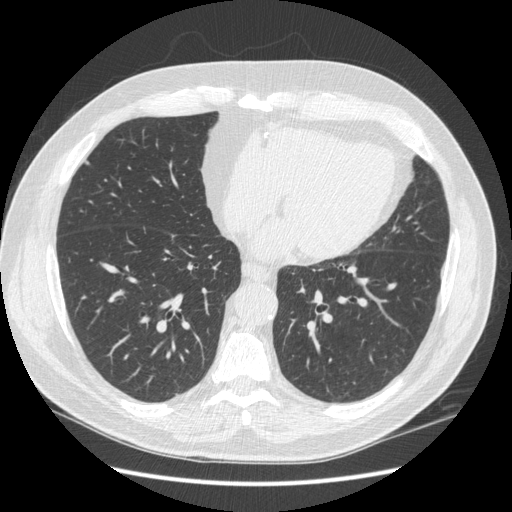
One axial slice (177 of 462, counting up from the lowest) of a chest CT acquired at 120 kVp with the STANDARD kernel; the image is 380 mm wide and the slice is 1.25 mm thick.
Pulmonary nodule, outlined by all four readers. Box on this slice left=83, top=160, right=90, bottom=166, the union of the readers' outlines on this slice; median longest diameter on this slice 5.2 mm (readers' outlines 4.7–5.4 mm). Median ratings and the readers' spread, for the whole nodule: texture 5/5 (solid), all four readers agreeing; median margin 4.5/5 (readers ranged 4/5 to 5/5 (circumscribed)); median sphericity 4.5/5 (readers ranged 2/5 to 5/5 (round)); calcification absent, all four readers agreeing; internal structure soft tissue, all four readers agreeing; subtlety 3.5/5 at the median of four readers, spread 3–4; malignancy likelihood 2.5/5 at the median of four readers, spread 1–3. Scale key (1–5): texture non-solid→solid, margin indistinct→circumscribed, sphericity linear→round, subtlety extremely subtle→obvious, malignancy likelihood highly unlikely→highly suspicious of cancer. Box edges are in pixels from the top-left corner of the image.